Axial slice 201 of 276 of a chest CT (slice 1 is the lowest), reconstructed with the D kernel at 120 kVp; 2.00 mm slice thickness and 316 mm image width.
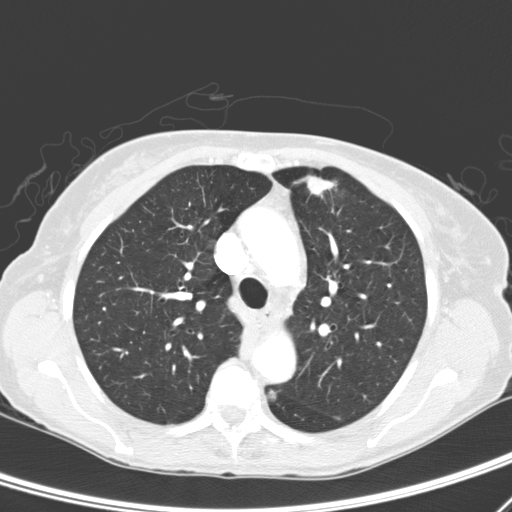
Two pulmonary nodules are outlined on this slice; from the image's left to its right: (1) Pulmonary nodule, outlined by two of the four readers. Box on this slice left=268, top=389, right=276, bottom=401, the union of the readers' outlines on this slice; longest diameter on this slice 5.3–8.3 mm across the two outlines. The readers' ratings, as ranges where they differ, for the whole nodule: texture from 1/5 (non-solid) to 3/5 (part-solid) across the two readers; margin from 1/5 (indistinct) to 2/5 across the two readers; sphericity from 3/5 (ovoid) to 4/5 across the two readers; calcification absent, both readers agreeing; internal structure soft tissue, both readers agreeing; subtlety 3–5/5 (the readers disagree); malignancy likelihood 3–4/5 (the readers disagree). (2) Pulmonary nodule, outlined by three of the four readers. Box on this slice left=295, top=174, right=337, bottom=198, the union of the readers' outlines on this slice; the three outlines give a longest diameter on this slice between 16.2 and 24.5 mm. The readers' ratings, as ranges where they differ, for the whole nodule: texture from 4/5 to 5/5 (solid) across the three readers; margin from 2/5 to 4/5 across the three readers; sphericity from 3/5 (ovoid) to 4/5 across the three readers; calcification absent, all three readers agreeing; internal structure soft tissue from all three readers; subtlety 5/5 from all three readers; malignancy likelihood 5/5 from all three readers. Scale key (1–5): texture non-solid→solid, margin indistinct→circumscribed, sphericity linear→round, subtlety extremely subtle→obvious, malignancy likelihood highly unlikely→highly suspicious of cancer. Box edges are in pixels from the top-left corner of the image.